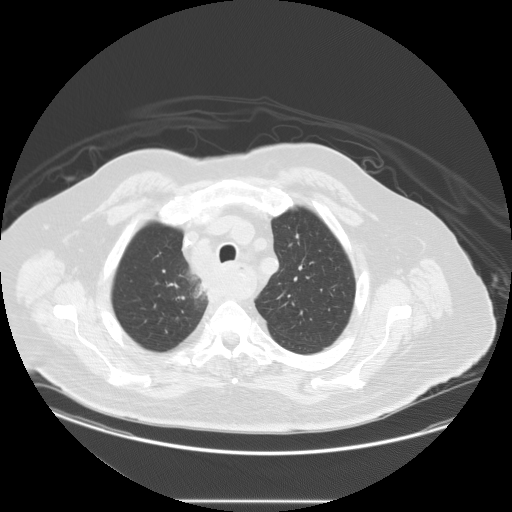
Axial chest CT slice 108 of 133 (counted from the lowest slice); tube voltage 120 kVp, convolution kernel STANDARD; slices 2.50 mm thick, image width 440 mm.
Pulmonary nodule at left=295, top=233, right=300, bottom=239 (box = the union of the readers' outlines on this slice), outlined by three of the four readers; median longest diameter on this slice 5.8 mm (readers' outlines 4.6–5.8 mm). Median ratings and the readers' spread, for the whole nodule: texture 5/5 (solid) at the median of three readers, spread 4/5 to 5/5 (solid); margin 5/5 (circumscribed) at the median of three readers, spread 4/5 to 5/5 (circumscribed); median sphericity 4/5 (readers ranged 3/5 (ovoid) to 5/5 (round)); calcification absent, all three readers agreeing; internal structure soft tissue from all three readers; subtlety 2/5 at the median of three readers, spread 2–3; median malignancy likelihood 3/5 (readers ranged 2–3). Scale key (1–5): texture non-solid→solid, margin indistinct→circumscribed, sphericity linear→round, subtlety extremely subtle→obvious, malignancy likelihood highly unlikely→highly suspicious of cancer. Box edges are in pixels from the top-left corner of the image.